Axial slice 334 of 516 of a chest CT (slice 1 is the lowest), reconstructed with the STANDARD kernel at 120 kVp; 1.25 mm slice thickness and 420 mm image width.
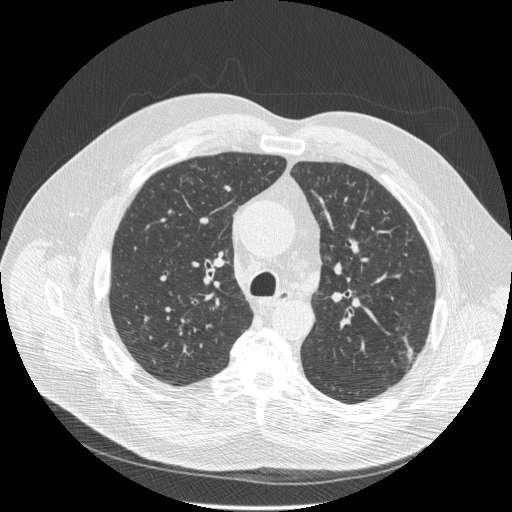
Pulmonary nodule, outlined by three of the four readers. Box on this slice left=401, top=333, right=413, bottom=360, the union of the readers' outlines on this slice; median longest diameter on this slice 20.8 mm (readers' outlines 8.4–22.9 mm). Median ratings and the readers' spread, for the whole nodule: median texture 4/5 (readers ranged 3/5 (part-solid) to 5/5 (solid)); median margin 3/5 (readers ranged 3/5 to 4/5); sphericity 2/5 from all three readers; calcification absent, all three readers agreeing; internal structure soft tissue from all three readers; subtlety 5/5, all three readers agreeing; malignancy likelihood 4/5, all three readers agreeing. Scale key (1–5): texture non-solid→solid, margin indistinct→circumscribed, sphericity linear→round, subtlety extremely subtle→obvious, malignancy likelihood highly unlikely→highly suspicious of cancer. Box edges are in pixels from the top-left corner of the image.